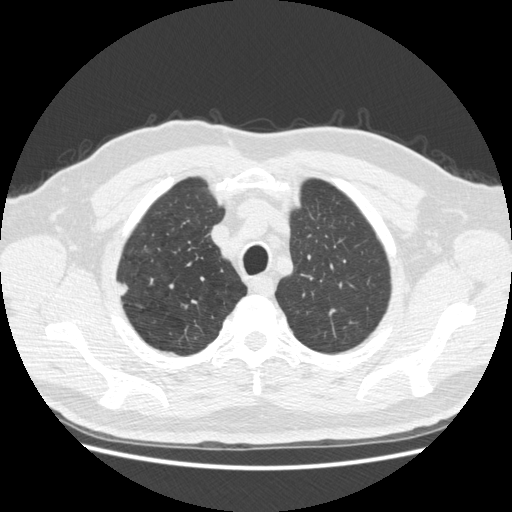
Chest CT, axial plane, 120 kVp, kernel STANDARD. Slice 386/465 from the bottom of the scan; thickness 1.25 mm; image width 360 mm.
Pulmonary nodule at left=114, top=280, right=129, bottom=297 (box = the union of the readers' outlines on this slice), outlined by all four readers; longest diameter on this slice 11.6 mm on average over the four outlines (9.5–13.1 mm). Ratings, by the readers' most common answer with dissent counted, for the whole nodule: texture 5/5 (solid), all four readers agreeing; margin 5/5 (circumscribed) by three of four readers; the rest gave 4/5 (one); sphericity 3/5 (ovoid) by two of four readers; the rest gave 4/5 (one), 5/5 (round) (one); calcification absent, all four readers agreeing; internal structure soft tissue from all four readers; subtlety 5/5 by three of four readers; the rest gave 4/5 (one); malignancy likelihood 5/5 by two of four readers; the rest gave 2/5 (one), 3/5 (one). Scale key (1–5): texture non-solid→solid, margin indistinct→circumscribed, sphericity linear→round, subtlety extremely subtle→obvious, malignancy likelihood highly unlikely→highly suspicious of cancer. Box edges are in pixels from the top-left corner of the image.